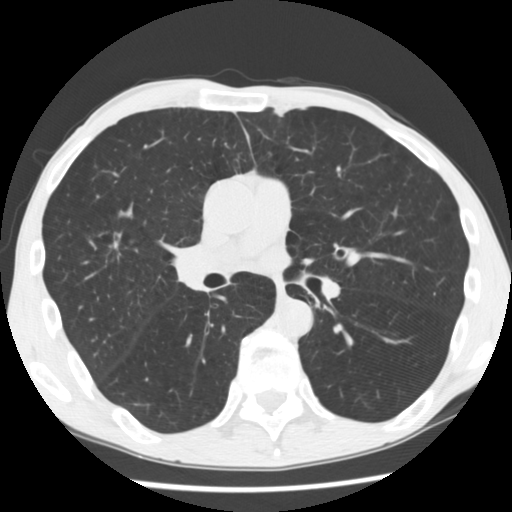
Axial chest CT slice 154 of 292 (counted from the lowest slice); tube voltage 120 kVp, convolution kernel STANDARD; slices 2.50 mm thick, image width 330 mm.
Pulmonary nodule outlined three times (the source holds two more outlines, not used), one of them on this slice; box left=109, top=232, right=122, bottom=251 (the one reader's outline on this slice); longest diameter on this slice 13.9 mm. Median ratings and the readers' spread, for the whole nodule: texture 5/5 (solid) from all three readers; margin 3/5 at the median of three readers, spread 2/5 to 4/5; sphericity 3/5 (ovoid) at the median of three readers, spread 2/5 to 4/5; calcification absent, all three readers agreeing; internal structure soft tissue, all three readers agreeing; median subtlety 4/5 (readers ranged 4–5); malignancy likelihood 5/5 at the median of three readers, spread 3–5. Scale key (1–5): texture non-solid→solid, margin indistinct→circumscribed, sphericity linear→round, subtlety extremely subtle→obvious, malignancy likelihood highly unlikely→highly suspicious of cancer. Box edges are in pixels from the top-left corner of the image.